Axial chest CT slice 207 of 383 (counted from the lowest slice); tube voltage 120 kVp, convolution kernel B45f; slices 1.00 mm thick, image width 340 mm.
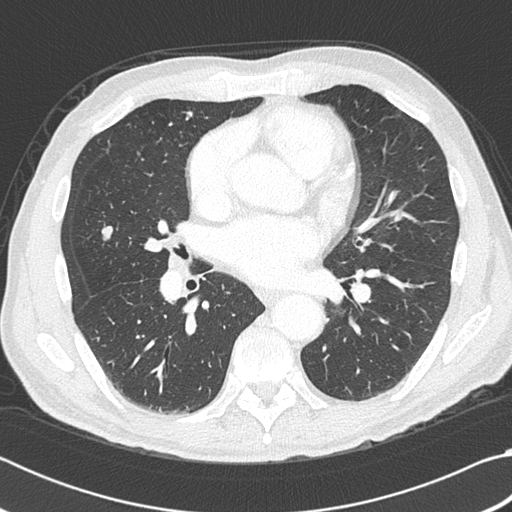
Two pulmonary nodules on this slice, listed from the image's left to its right. (1) Pulmonary nodule, outlined by all four readers. Box on this slice left=101, top=225, right=114, bottom=241, the union of the readers' outlines on this slice; longest diameter on this slice 11.0 mm on average over the four outlines (10.2–11.3 mm). The readers' prevailing ratings and who disagreed, for the whole nodule: texture 5/5 (solid) from all four readers; most readers (three of four) put margin at 5/5 (circumscribed), others 4/5 (one); sphericity 3/5 (ovoid) by three of four readers; the rest gave 5/5 (round) (one); calcification absent by three of four readers, solid calcification (one); internal structure soft tissue from all four readers; subtlety 5/5 by three of four readers; the rest gave 4/5 (one); malignancy likelihood 3/5 by two of four readers; the rest gave 1/5 (one), 5/5 (one). (2) Pulmonary nodule at left=182, top=111, right=193, bottom=121 (box = the union of the readers' outlines on this slice), outlined by all four readers, three of them on this slice; longest diameter on this slice 4.8–8.3 mm across the three outlines. The readers' ratings, as ranges where they differ, for the whole nodule: texture 5/5 (solid), all four readers agreeing; margin 5/5 (circumscribed), all four readers agreeing; sphericity from 3/5 (ovoid) to 5/5 (round) across the four readers; calcification: absent (three), solid calcification (one); internal structure soft tissue from all four readers; subtlety 4–5/5 (the readers disagree); malignancy likelihood 1–4/5 (the readers disagree). Scale key (1–5): texture non-solid→solid, margin indistinct→circumscribed, sphericity linear→round, subtlety extremely subtle→obvious, malignancy likelihood highly unlikely→highly suspicious of cancer. Box edges are in pixels from the top-left corner of the image.